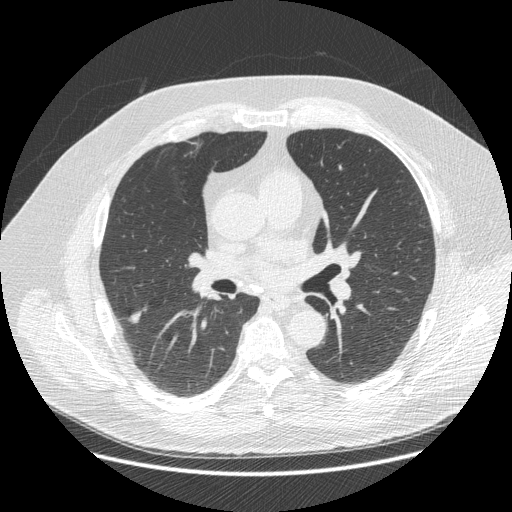
This is axial slice 280 of 477 (slice 1 is the lowest) of a chest CT; the image is 400 mm wide and the slice is 1.25 mm thick. Pulmonary nodule, outlined by all four readers. Box on this slice left=129, top=306, right=147, bottom=323, the union of the readers' outlines on this slice; median longest diameter on this slice 14.5 mm (readers' outlines 11.6–17.8 mm). Ratings, median across the readers with their spread, for the whole nodule: texture 4/5 at the median of four readers, spread 1/5 (non-solid) to 5/5 (solid); margin 3.5/5 at the median of four readers, spread 2/5 to 5/5 (circumscribed); sphericity 2.5/5 at the median of four readers, spread 2/5 to 4/5; calcification absent from all four readers; internal structure soft tissue, all four readers agreeing; median subtlety 4.5/5 (readers ranged 3–5); malignancy likelihood 3.5/5 at the median of four readers, spread 2–4. Scale key (1–5): texture non-solid→solid, margin indistinct→circumscribed, sphericity linear→round, subtlety extremely subtle→obvious, malignancy likelihood highly unlikely→highly suspicious of cancer. Box edges are in pixels from the top-left corner of the image.
Scan settings: 120 kVp, STANDARD reconstruction kernel.